Chest CT, axial plane, 120 kVp, kernel B30f. Slice 95/177 from the bottom of the scan; thickness 2.00 mm; image width 329 mm.
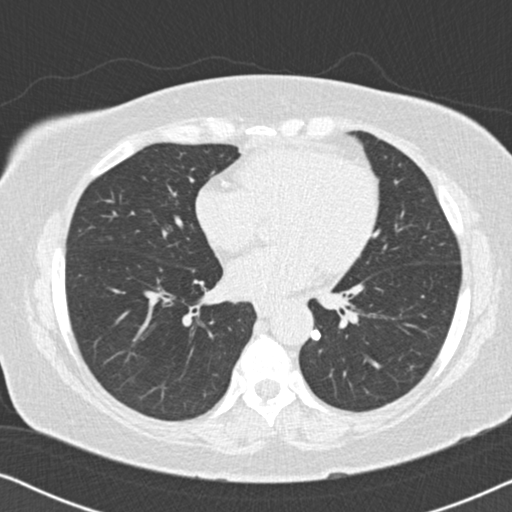
Pulmonary nodule outlined by two of the four readers; box left=312, top=331, right=319, bottom=339 (the union of the readers' outlines on this slice); the two outlines give a longest diameter on this slice of 5.5 mm. The readers' ratings, as ranges where they differ, for the whole nodule: texture 5/5 (solid) from both readers; margin 5/5 (circumscribed) from both readers; sphericity 5/5 (round) from both readers; calcification solid calcification from both readers; internal structure soft tissue from both readers; subtlety rated between 4 and 5 out of 5 by the two readers; malignancy likelihood 1/5 from both readers. Scale key (1–5): texture non-solid→solid, margin indistinct→circumscribed, sphericity linear→round, subtlety extremely subtle→obvious, malignancy likelihood highly unlikely→highly suspicious of cancer. Box edges are in pixels from the top-left corner of the image.